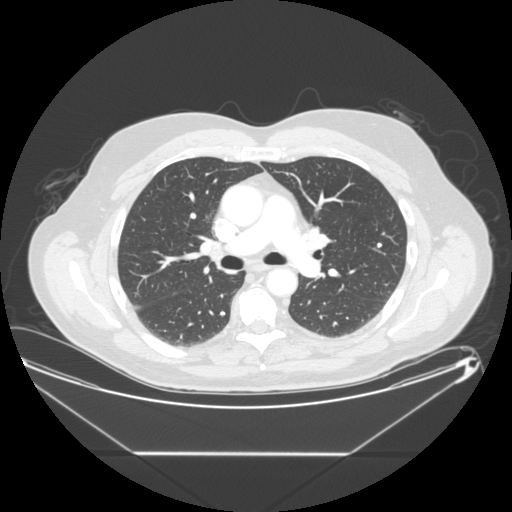
Axial chest CT slice 159 of 265 (counted from the lowest slice); tube voltage 120 kVp, convolution kernel STANDARD; slices 1.25 mm thick, image width 452 mm.
Two pulmonary nodules are outlined on this slice; from the image's left to its right: (1) Pulmonary nodule at left=219, top=311, right=226, bottom=316 (box = the union of the readers' outlines on this slice), outlined by three of the four readers; median longest diameter on this slice 5.6 mm (readers' outlines 5.1–5.7 mm). Ratings, median across the readers with their spread, for the whole nodule: texture 5/5 (solid) from all three readers; margin 5/5 (circumscribed), all three readers agreeing; sphericity 5/5 (round) at the median of three readers, spread 4/5 to 5/5 (round); calcification: solid calcification (two), absent (one); internal structure soft tissue from all three readers; median subtlety 4/5 (readers ranged 3–5); malignancy likelihood 1/5 from all three readers. (2) Pulmonary nodule, outlined by one of the four readers. Box on this slice left=377, top=243, right=382, bottom=248, that reader's outline on this slice; longest diameter on this slice 5.1 mm. Ratings by that reader, for the whole nodule: texture 5/5 (solid); margin 5/5 (circumscribed); sphericity 4/5; calcification solid calcification; internal structure soft tissue; subtlety 5/5; malignancy likelihood 1/5. Scale key (1–5): texture non-solid→solid, margin indistinct→circumscribed, sphericity linear→round, subtlety extremely subtle→obvious, malignancy likelihood highly unlikely→highly suspicious of cancer. Box edges are in pixels from the top-left corner of the image.